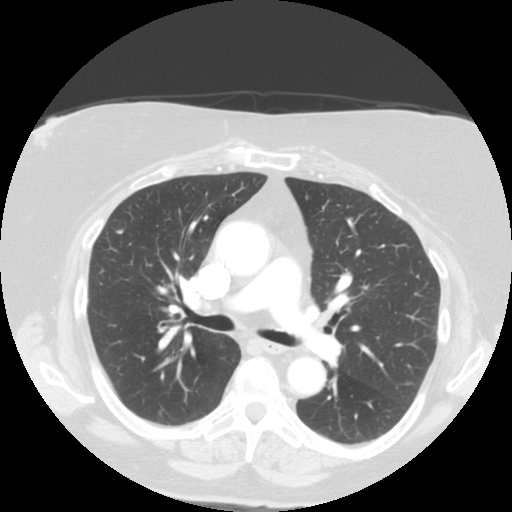
Axial slice 68 of 121 of a chest CT (slice 1 is the lowest), reconstructed with the STANDARD kernel at 120 kVp; 2.50 mm slice thickness and 340 mm image width.
Pulmonary nodule, outlined by one of the four readers. Box on this slice left=116, top=229, right=123, bottom=234, that reader's outline on this slice; longest diameter on this slice 5.1 mm. That reader's ratings, for the whole nodule: texture 5/5 (solid); margin 4/5; sphericity 3/5 (ovoid); calcification absent; internal structure soft tissue; subtlety 2/5; malignancy likelihood 3/5. Scale key (1–5): texture non-solid→solid, margin indistinct→circumscribed, sphericity linear→round, subtlety extremely subtle→obvious, malignancy likelihood highly unlikely→highly suspicious of cancer. Box edges are in pixels from the top-left corner of the image.